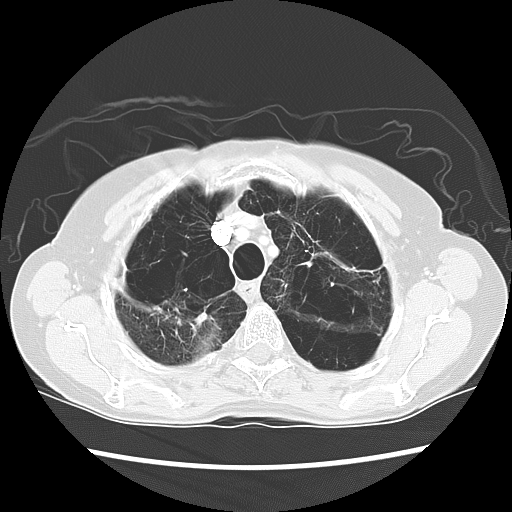
Chest CT, axial plane, 120 kVp, kernel LUNG. Slice 99/127 from the bottom of the scan; thickness 2.50 mm; image width 330 mm.
Pulmonary nodule outlined by two of the four readers; box left=195, top=312, right=207, bottom=326 (the union of the readers' outlines on this slice); median longest diameter on this slice 9.6 mm (readers' outlines 8.4–10.7 mm). Median ratings and the readers' spread, for the whole nodule: texture 5/5 (solid), both readers agreeing; median margin 4/5 (readers ranged 3/5 to 5/5 (circumscribed)); sphericity 3/5 (ovoid) from both readers; calcification absent from both readers; internal structure soft tissue, both readers agreeing; subtlety 4/5, both readers agreeing; malignancy likelihood 3/5 from both readers. Scale key (1–5): texture non-solid→solid, margin indistinct→circumscribed, sphericity linear→round, subtlety extremely subtle→obvious, malignancy likelihood highly unlikely→highly suspicious of cancer. Box edges are in pixels from the top-left corner of the image.